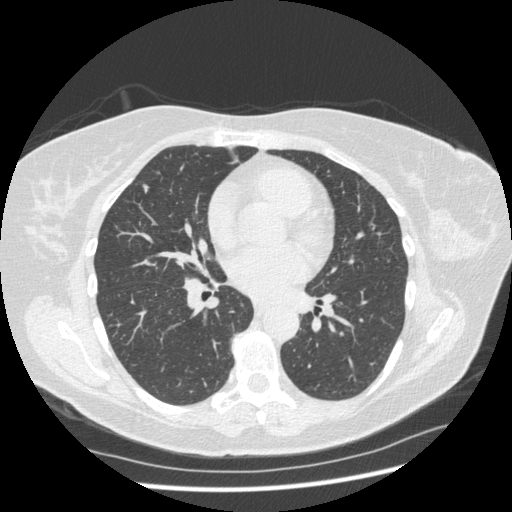
This is axial slice 214 of 436 (slice 1 is the lowest) of a chest CT; the image is 360 mm wide and the slice is 1.25 mm thick. Pulmonary nodule, outlined by two of the four readers. Box on this slice left=143, top=184, right=149, bottom=193, the union of the readers' outlines on this slice; longest diameter on this slice 6.8 mm on average over the two outlines (6.7–6.9 mm). The readers' prevailing ratings and who disagreed, for the whole nodule: texture 5/5 (solid), both readers agreeing; margin split among the readers: 3/5 (one), 4/5 (one); sphericity split among the readers: 3/5 (ovoid) (one), 4/5 (one); calcification absent, both readers agreeing; internal structure soft tissue from both readers; subtlety split among the readers: 3/5 (one), 4/5 (one); malignancy likelihood split among the readers: 2/5 (one), 4/5 (one). Scale key (1–5): texture non-solid→solid, margin indistinct→circumscribed, sphericity linear→round, subtlety extremely subtle→obvious, malignancy likelihood highly unlikely→highly suspicious of cancer. Box edges are in pixels from the top-left corner of the image.
Tube voltage 120 kVp; convolution kernel STANDARD.